Axial chest CT slice 238 of 506 (counted from the lowest slice); tube voltage 120 kVp, convolution kernel B30f; slices 0.75 mm thick, image width 358 mm.
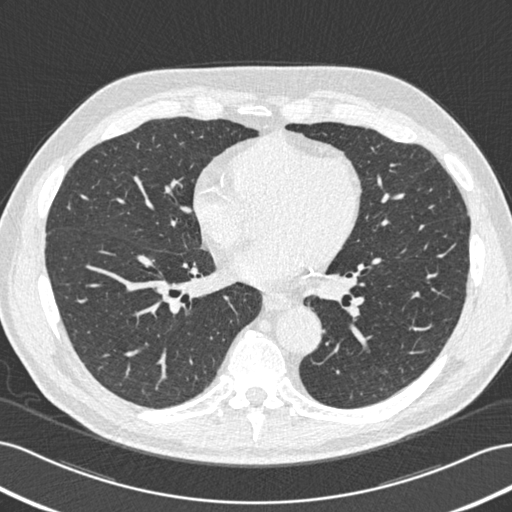
No nodule of 3 mm or larger was outlined by any of the four readers on this slice.